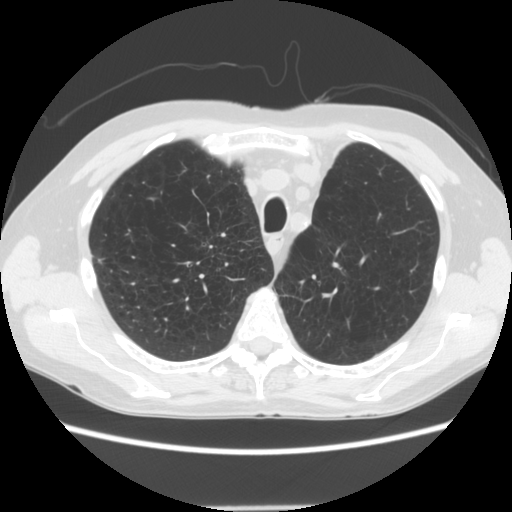
Chest CT, axial plane, 120 kVp, kernel STANDARD. Slice 115/143 from the bottom of the scan; thickness 2.50 mm; image width 360 mm.
Pulmonary nodule at left=98, top=259, right=101, bottom=264 (box = the one reader's outline on this slice), outlined by two of the four readers, one of them on this slice; longest diameter on this slice 3.8 mm. The readers' prevailing ratings and who disagreed, for the whole nodule: texture split among the readers: 2/5 (one), 5/5 (solid) (one); margin split among the readers: 1/5 (indistinct) (one), 4/5 (one); sphericity split among the readers: 3/5 (ovoid) (one), 4/5 (one); calcification absent, both readers agreeing; internal structure soft tissue, both readers agreeing; subtlety split among the readers: 3/5 (one), 4/5 (one); malignancy likelihood split among the readers: 1/5 (one), 4/5 (one). Scale key (1–5): texture non-solid→solid, margin indistinct→circumscribed, sphericity linear→round, subtlety extremely subtle→obvious, malignancy likelihood highly unlikely→highly suspicious of cancer. Box edges are in pixels from the top-left corner of the image.